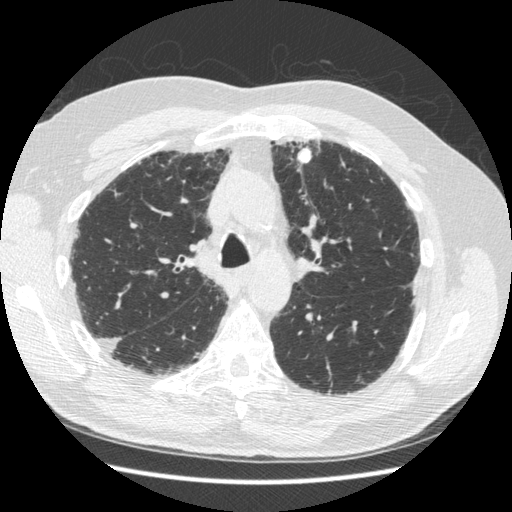
Chest CT, axial plane, 120 kVp, kernel STANDARD. Slice 342/497 from the bottom of the scan; thickness 1.25 mm; image width 360 mm.
Pulmonary nodule, outlined by all four readers. Box on this slice left=295, top=147, right=312, bottom=164, the union of the readers' outlines on this slice; longest diameter on this slice 12.3 mm on average over the four outlines (11.6–13.1 mm). The readers' prevailing ratings and who disagreed, for the whole nodule: texture 5/5 (solid) from all four readers; most readers (three of four) put margin at 5/5 (circumscribed), others 3/5 (one); sphericity 5/5 (round) by two of four readers; the rest gave 2/5 (one), 4/5 (one); calcification solid calcification from all four readers; internal structure soft tissue, all four readers agreeing; subtlety 5/5 from all four readers; malignancy likelihood 1/5 from all four readers. Scale key (1–5): texture non-solid→solid, margin indistinct→circumscribed, sphericity linear→round, subtlety extremely subtle→obvious, malignancy likelihood highly unlikely→highly suspicious of cancer. Box edges are in pixels from the top-left corner of the image.